Chest CT, axial plane, 120 kVp, kernel STANDARD. Slice 120/149 from the bottom of the scan; thickness 2.50 mm; image width 400 mm.
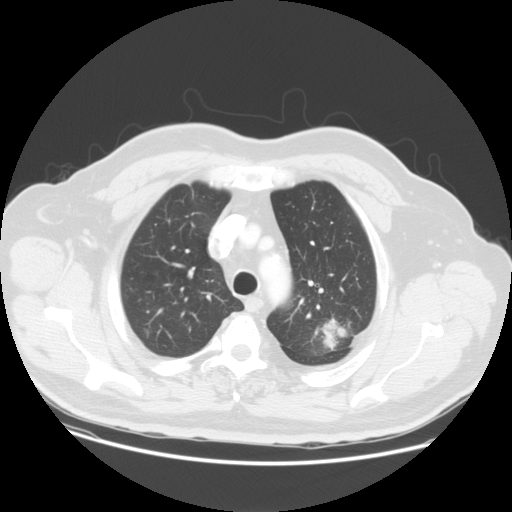
Pulmonary nodule, outlined by three of the four readers. Box on this slice left=321, top=318, right=347, bottom=350, the union of the readers' outlines on this slice; longest diameter on this slice 24.8 mm on average over the three outlines (24.3–25.2 mm). Ratings, by the readers' most common answer with dissent counted, for the whole nodule: texture 5/5 (solid), all three readers agreeing; most readers (two of three) put margin at 4/5, others 5/5 (circumscribed) (one); sphericity 4/5 by two of three readers; the rest gave 5/5 (round) (one); calcification absent, all three readers agreeing; internal structure soft tissue from all three readers; subtlety 5/5 from all three readers; malignancy likelihood 5/5 by two of three readers; the rest gave 4/5 (one). Scale key (1–5): texture non-solid→solid, margin indistinct→circumscribed, sphericity linear→round, subtlety extremely subtle→obvious, malignancy likelihood highly unlikely→highly suspicious of cancer. Box edges are in pixels from the top-left corner of the image.